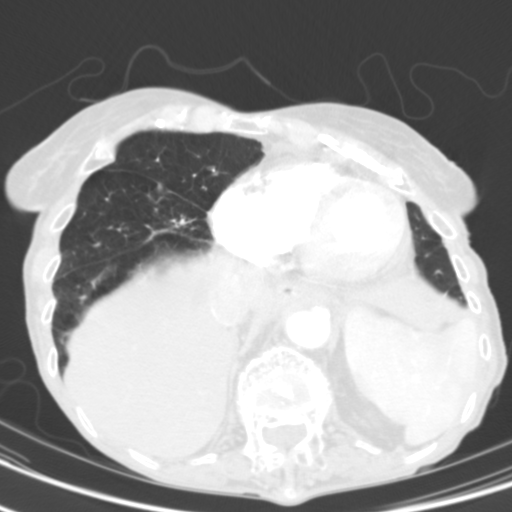
Axial chest CT slice 30 of 104 (counted from the lowest slice); tube voltage 130 kVp, convolution kernel B31s; slices 3.00 mm thick, image width 272 mm.
Pulmonary nodule outlined by two of the four readers; box left=158, top=184, right=162, bottom=189 (the union of the readers' outlines on this slice); longest diameter on this slice 3.1 mm on average over the two outlines (3.1 mm). Ratings, by the readers' most common answer with dissent counted, for the whole nodule: texture 5/5 (solid), both readers agreeing; margin split among the readers: 4/5 (one), 5/5 (circumscribed) (one); sphericity split among the readers: 2/5 (one), 5/5 (round) (one); calcification absent, both readers agreeing; internal structure soft tissue from both readers; subtlety split among the readers: 4/5 (one), 5/5 (one); malignancy likelihood split among the readers: 1/5 (one), 3/5 (one). Scale key (1–5): texture non-solid→solid, margin indistinct→circumscribed, sphericity linear→round, subtlety extremely subtle→obvious, malignancy likelihood highly unlikely→highly suspicious of cancer. Box edges are in pixels from the top-left corner of the image.